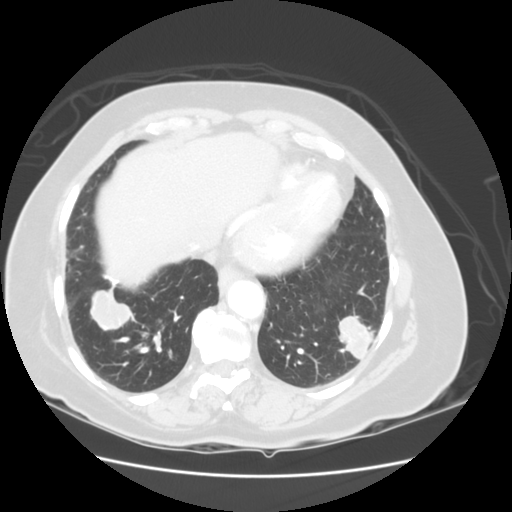
Axial slice 31 of 114 of a chest CT (slice 1 is the lowest), reconstructed with the STANDARD kernel at 120 kVp; 2.50 mm slice thickness and 360 mm image width.
Two pulmonary nodules are outlined on this slice; from the image's left to its right: (1) Pulmonary nodule outlined by three of the four readers; box left=90, top=290, right=133, bottom=330 (the union of the readers' outlines on this slice); the three outlines give a longest diameter on this slice between 31.1 and 33.8 mm. Ratings across the readers, for the whole nodule: texture 5/5 (solid) from all three readers; margin from 4/5 to 5/5 (circumscribed) across the three readers; sphericity from 3/5 (ovoid) to 4/5 across the three readers; calcification absent, all three readers agreeing; internal structure soft tissue from all three readers; subtlety 5/5, all three readers agreeing; malignancy likelihood from 3/5 to 5/5 across the three readers. (2) Pulmonary nodule outlined by two of the four readers; box left=338, top=315, right=375, bottom=358 (the union of the readers' outlines on this slice); median longest diameter on this slice 31.3 mm (readers' outlines 30.7–31.9 mm). Median ratings and the readers' spread, for the whole nodule: texture 5/5 (solid), both readers agreeing; margin 4/5, both readers agreeing; sphericity 3/5 (ovoid), both readers agreeing; calcification absent, both readers agreeing; internal structure soft tissue from both readers; subtlety 5/5, both readers agreeing; malignancy likelihood 5/5 from both readers. Scale key (1–5): texture non-solid→solid, margin indistinct→circumscribed, sphericity linear→round, subtlety extremely subtle→obvious, malignancy likelihood highly unlikely→highly suspicious of cancer. Box edges are in pixels from the top-left corner of the image.